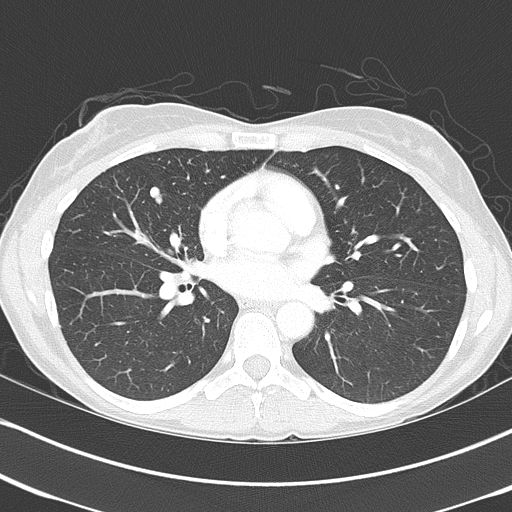
One axial slice (205 of 368, counting up from the lowest) of a chest CT acquired at 120 kVp with the B70f kernel; the image is 319 mm wide and the slice is 2.00 mm thick.
Pulmonary nodule outlined by all four readers; box left=149, top=186, right=162, bottom=205 (the union of the readers' outlines on this slice); median longest diameter on this slice 12.0 mm (readers' outlines 11.5–12.8 mm). Median ratings and the readers' spread, for the whole nodule: texture 5/5 (solid) at the median of four readers, spread 4/5 to 5/5 (solid); margin 4.5/5 at the median of four readers, spread 3/5 to 5/5 (circumscribed); sphericity 2.5/5 at the median of four readers, spread 2/5 to 3/5 (ovoid); calcification: absent (two), non-central calcification (one), solid calcification (one); internal structure soft tissue from all four readers; subtlety 5/5, all four readers agreeing; median malignancy likelihood 3.5/5 (readers ranged 2–4). Scale key (1–5): texture non-solid→solid, margin indistinct→circumscribed, sphericity linear→round, subtlety extremely subtle→obvious, malignancy likelihood highly unlikely→highly suspicious of cancer. Box edges are in pixels from the top-left corner of the image.